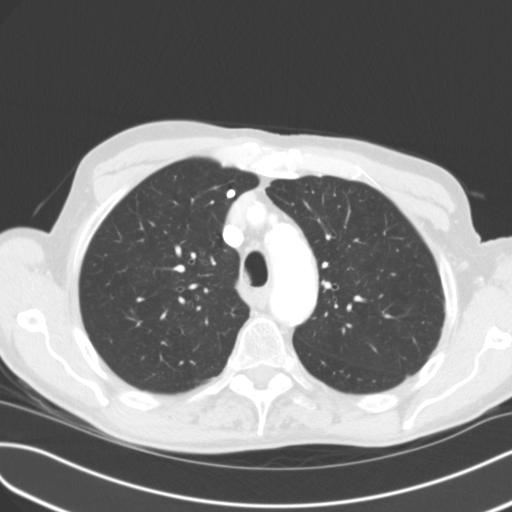
Axial slice 84 of 114 of a chest CT (slice 1 is the lowest), reconstructed with the B31f kernel at 120 kVp; 3.00 mm slice thickness and 353 mm image width.
Pulmonary nodule at left=226, top=189, right=236, bottom=198 (box = the union of the readers' outlines on this slice), outlined by two of the four readers; median longest diameter on this slice 6.6 mm (readers' outlines 6.2–7.1 mm). Median ratings and the readers' spread, for the whole nodule: texture 5/5 (solid), both readers agreeing; margin 5/5 (circumscribed), both readers agreeing; median sphericity 4/5 (readers ranged 3/5 (ovoid) to 5/5 (round)); calcification solid calcification from both readers; internal structure soft tissue, both readers agreeing; subtlety 5/5, both readers agreeing; malignancy likelihood 1/5 from both readers. Scale key (1–5): texture non-solid→solid, margin indistinct→circumscribed, sphericity linear→round, subtlety extremely subtle→obvious, malignancy likelihood highly unlikely→highly suspicious of cancer. Box edges are in pixels from the top-left corner of the image.